Axial slice 145 of 238 of a chest CT (slice 1 is the lowest), reconstructed with the BONE kernel at 120 kVp; 1.25 mm slice thickness and 360 mm image width.
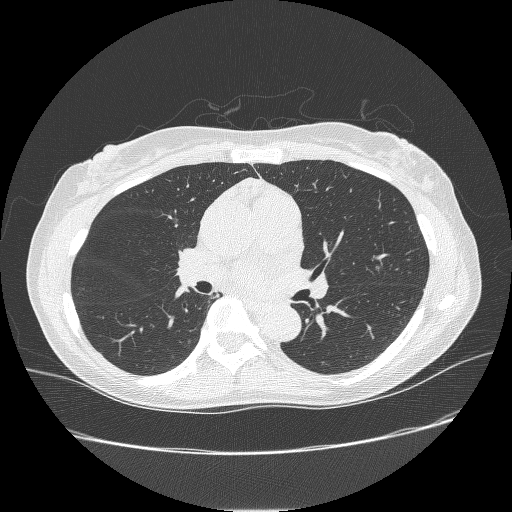
Pulmonary nodule at left=375, top=266, right=382, bottom=273 (box = the one reader's outline on this slice), outlined by three of the four readers, one of them on this slice; longest diameter on this slice 6.5 mm. The readers' ratings, as ranges where they differ, for the whole nodule: texture from 1/5 (non-solid) to 2/5 across the three readers; margin from 1/5 (indistinct) to 2/5 across the three readers; sphericity from 4/5 to 5/5 (round) across the three readers; calcification absent from all three readers; internal structure soft tissue from all three readers; subtlety from 3/5 to 4/5 across the three readers; malignancy likelihood rated between 3 and 4 out of 5 by the three readers. Scale key (1–5): texture non-solid→solid, margin indistinct→circumscribed, sphericity linear→round, subtlety extremely subtle→obvious, malignancy likelihood highly unlikely→highly suspicious of cancer. Box edges are in pixels from the top-left corner of the image.